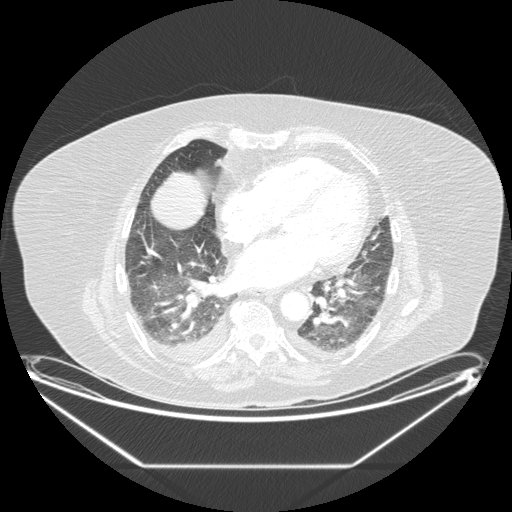
Chest CT, axial plane, 120 kVp, kernel STANDARD. Slice 77/206 from the bottom of the scan; thickness 1.25 mm; image width 460 mm.
Pulmonary nodule at left=150, top=281, right=161, bottom=296 (box = the one reader's outline on this slice), outlined by all four readers, one of them on this slice; longest diameter on this slice 14.9 mm. Median ratings and the readers' spread, for the whole nodule: texture 5/5 (solid) at the median of four readers, spread 4/5 to 5/5 (solid); margin 4/5, all four readers agreeing; sphericity 3/5 (ovoid) at the median of four readers, spread 3/5 (ovoid) to 5/5 (round); calcification absent, all four readers agreeing; internal structure soft tissue from all four readers; subtlety 5/5 at the median of four readers, spread 4–5; median malignancy likelihood 4.5/5 (readers ranged 3–5). Scale key (1–5): texture non-solid→solid, margin indistinct→circumscribed, sphericity linear→round, subtlety extremely subtle→obvious, malignancy likelihood highly unlikely→highly suspicious of cancer. Box edges are in pixels from the top-left corner of the image.